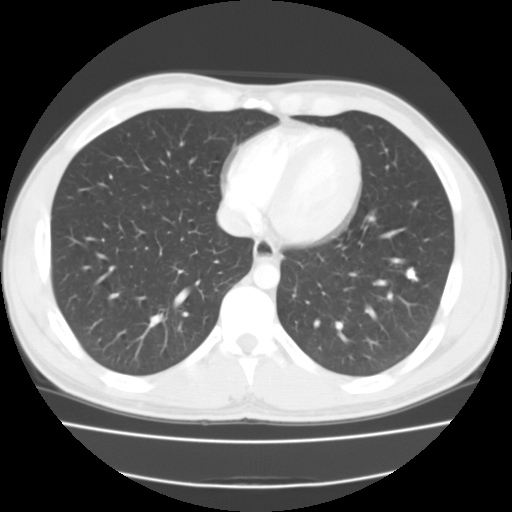
This is axial slice 48 of 116 (slice 1 is the lowest) of a chest CT; the image is 359 mm wide and the slice is 3.00 mm thick. Pulmonary nodule at left=406, top=267, right=418, bottom=282 (box = the union of the readers' outlines on this slice), outlined by all four readers; median longest diameter on this slice 10.8 mm (readers' outlines 8.5–11.9 mm). Median ratings and the readers' spread, for the whole nodule: texture 5/5 (solid) from all four readers; margin 5/5 (circumscribed) at the median of four readers, spread 4/5 to 5/5 (circumscribed); sphericity 4/5 at the median of four readers, spread 4/5 to 5/5 (round); calcification split among the readers: central calcification (two), solid calcification (two); internal structure soft tissue, all four readers agreeing; subtlety 5/5 at the median of four readers, spread 4–5; malignancy likelihood 1/5 from all four readers. Scale key (1–5): texture non-solid→solid, margin indistinct→circumscribed, sphericity linear→round, subtlety extremely subtle→obvious, malignancy likelihood highly unlikely→highly suspicious of cancer. Box edges are in pixels from the top-left corner of the image.
Acquired at 135 kVp and reconstructed with the FC01 kernel.